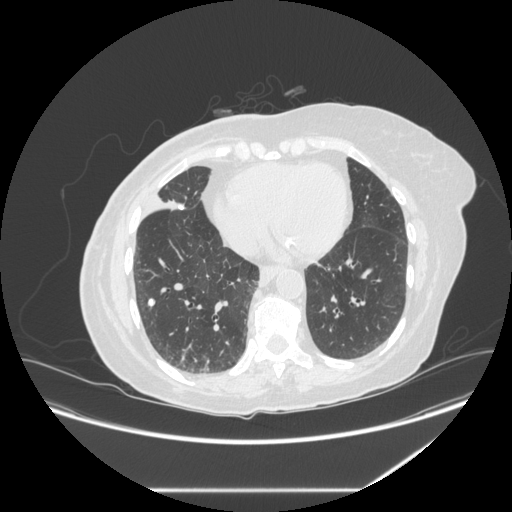
Chest CT, axial plane, 120 kVp, kernel STANDARD. Slice 121/281 from the bottom of the scan; thickness 1.25 mm; image width 418 mm.
Pulmonary nodule, outlined by all four readers. Box on this slice left=146, top=298, right=156, bottom=307, the union of the readers' outlines on this slice; longest diameter on this slice 7.5 mm on average over the four outlines (6.6–8.2 mm). The readers' prevailing ratings and who disagreed, for the whole nodule: texture 5/5 (solid), all four readers agreeing; margin 5/5 (circumscribed), all four readers agreeing; sphericity split among the readers: 4/5 (two), 5/5 (round) (two); calcification solid calcification by three of four readers, absent (one); internal structure soft tissue, all four readers agreeing; subtlety 4/5 by three of four readers; the rest gave 5/5 (one); malignancy likelihood 1/5 by three of four readers; the rest gave 3/5 (one). Scale key (1–5): texture non-solid→solid, margin indistinct→circumscribed, sphericity linear→round, subtlety extremely subtle→obvious, malignancy likelihood highly unlikely→highly suspicious of cancer. Box edges are in pixels from the top-left corner of the image.